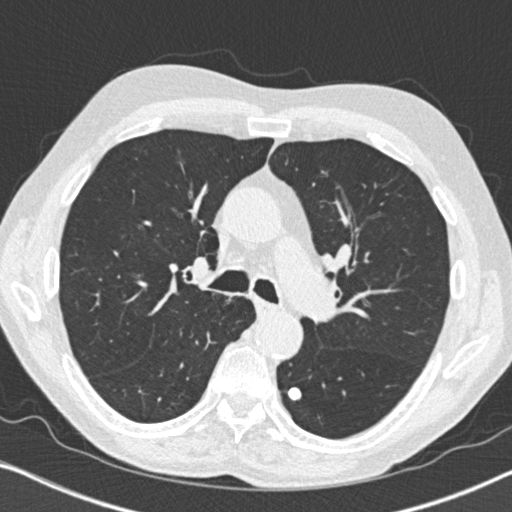
This is axial slice 500 of 764 (slice 1 is the lowest) of a chest CT; the image is 331 mm wide and the slice is 1.00 mm thick. Pulmonary nodule at left=287, top=386, right=303, bottom=401 (box = the union of the readers' outlines on this slice), outlined by all four readers; median longest diameter on this slice 9.8 mm (readers' outlines 9.3–10.8 mm). Ratings, median across the readers with their spread, for the whole nodule: texture 5/5 (solid) from all four readers; margin 5/5 (circumscribed) from all four readers; sphericity 5/5 (round) at the median of four readers, spread 4/5 to 5/5 (round); calcification solid calcification, all four readers agreeing; internal structure soft tissue from all four readers; subtlety 5/5 from all four readers; malignancy likelihood 1/5, all four readers agreeing. Scale key (1–5): texture non-solid→solid, margin indistinct→circumscribed, sphericity linear→round, subtlety extremely subtle→obvious, malignancy likelihood highly unlikely→highly suspicious of cancer. Box edges are in pixels from the top-left corner of the image.
Scan settings: 120 kVp, B31f reconstruction kernel.